One axial slice (405 of 481, counting up from the lowest) of a chest CT acquired at 120 kVp with the STANDARD kernel; the image is 380 mm wide and the slice is 1.25 mm thick.
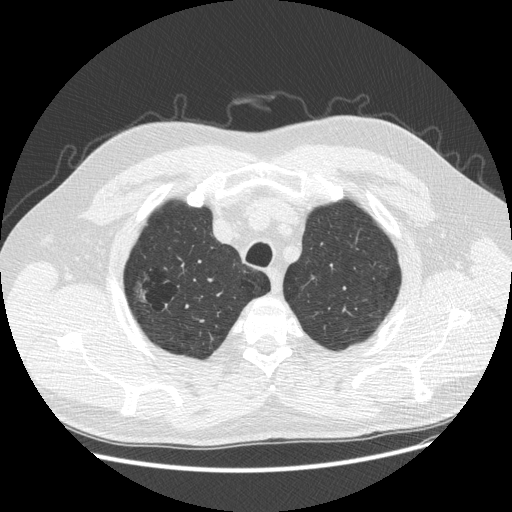
Pulmonary nodule at left=132, top=281, right=146, bottom=304 (box = the union of the readers' outlines on this slice), outlined by two of the four readers; the two outlines give a longest diameter on this slice between 10.0 and 17.0 mm. The readers' ratings, as ranges where they differ, for the whole nodule: texture 1/5 (non-solid) from both readers; margin from 1/5 (indistinct) to 2/5 across the two readers; sphericity from 3/5 (ovoid) to 5/5 (round) across the two readers; calcification absent, both readers agreeing; internal structure soft tissue from both readers; subtlety from 1/5 to 2/5 across the two readers; malignancy likelihood rated between 2 and 4 out of 5 by the two readers. Scale key (1–5): texture non-solid→solid, margin indistinct→circumscribed, sphericity linear→round, subtlety extremely subtle→obvious, malignancy likelihood highly unlikely→highly suspicious of cancer. Box edges are in pixels from the top-left corner of the image.